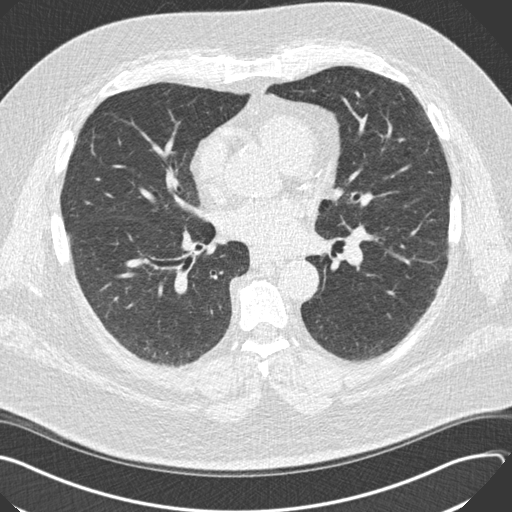
One axial slice (96 of 187, counting up from the lowest) of a chest CT acquired at 120 kVp with the B30f kernel; the image is 380 mm wide and the slice is 2.00 mm thick.
None of the four readers outlined a nodule of 3 mm or more on this slice.